One axial slice (56 of 233, counting up from the lowest) of a chest CT acquired at 120 kVp with the STANDARD kernel; the image is 340 mm wide and the slice is 1.25 mm thick.
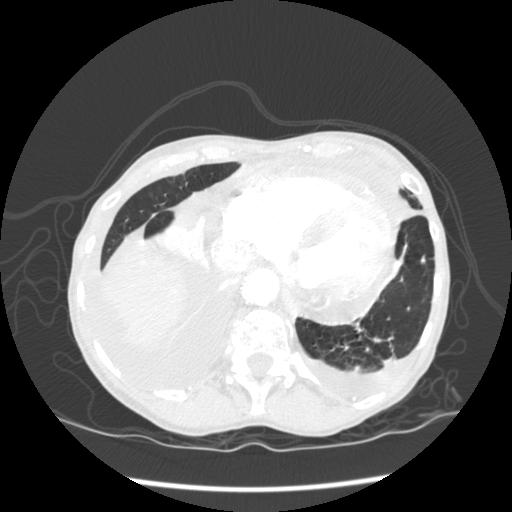
Pulmonary nodule, outlined by one of the four readers. Box on this slice left=421, top=256, right=425, bottom=263, that reader's outline on this slice; longest diameter on this slice 4.8 mm. That reader's ratings, for the whole nodule: texture 5/5 (solid); margin 5/5 (circumscribed); sphericity 5/5 (round); calcification solid calcification; internal structure soft tissue; subtlety 3/5; malignancy likelihood 1/5. Scale key (1–5): texture non-solid→solid, margin indistinct→circumscribed, sphericity linear→round, subtlety extremely subtle→obvious, malignancy likelihood highly unlikely→highly suspicious of cancer. Box edges are in pixels from the top-left corner of the image.